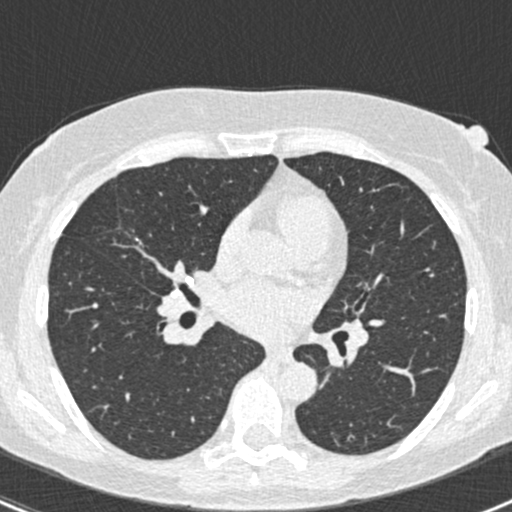
This is axial slice 244 of 429 (slice 1 is the lowest) of a chest CT; the image is 300 mm wide and the slice is 0.75 mm thick. Pulmonary nodule at left=135, top=238, right=142, bottom=244 (box = the union of the readers' outlines on this slice), outlined three times (the source holds two more outlines, not used); longest diameter on this slice 2.9 mm on average over the three outlines (1.7–4.6 mm). Ratings, by the readers' most common answer with dissent counted, for the whole nodule: texture 5/5 (solid), all three readers agreeing; margin 5/5 (circumscribed) from all three readers; sphericity split among the readers: 2/5 (one), 3/5 (ovoid) (one), 5/5 (round) (one); calcification solid calcification from all three readers; internal structure soft tissue from all three readers; most readers (two of three) put subtlety at 4/5, others 5/5 (one); malignancy likelihood 1/5, all three readers agreeing. Scale key (1–5): texture non-solid→solid, margin indistinct→circumscribed, sphericity linear→round, subtlety extremely subtle→obvious, malignancy likelihood highly unlikely→highly suspicious of cancer. Box edges are in pixels from the top-left corner of the image.
Acquired at 120 kVp and reconstructed with the B30f kernel.